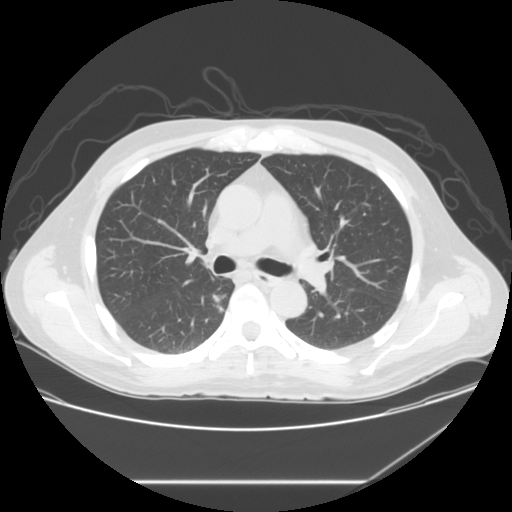
Axial chest CT slice 89 of 133 (counted from the lowest slice); 2.50 mm thick, image width 400 mm. Pulmonary nodule, outlined by two of the four readers. Box on this slice left=212, top=294, right=226, bottom=313, the union of the readers' outlines on this slice; median longest diameter on this slice 10.9 mm (readers' outlines 5.6–16.1 mm). Ratings, median across the readers with their spread, for the whole nodule: texture 5/5 (solid) from both readers; median margin 3.5/5 (readers ranged 3/5 to 4/5); median sphericity 3.5/5 (readers ranged 3/5 (ovoid) to 4/5); calcification absent, both readers agreeing; internal structure soft tissue, both readers agreeing; median subtlety 4.5/5 (readers ranged 4–5); malignancy likelihood 4.5/5 at the median of two readers, spread 4–5. Scale key (1–5): texture non-solid→solid, margin indistinct→circumscribed, sphericity linear→round, subtlety extremely subtle→obvious, malignancy likelihood highly unlikely→highly suspicious of cancer. Box edges are in pixels from the top-left corner of the image.
Scan settings: 120 kVp, STANDARD reconstruction kernel.